Axial chest CT slice 77 of 240 (counted from the lowest slice); tube voltage 120 kVp, convolution kernel BONE; slices 1.25 mm thick, image width 360 mm.
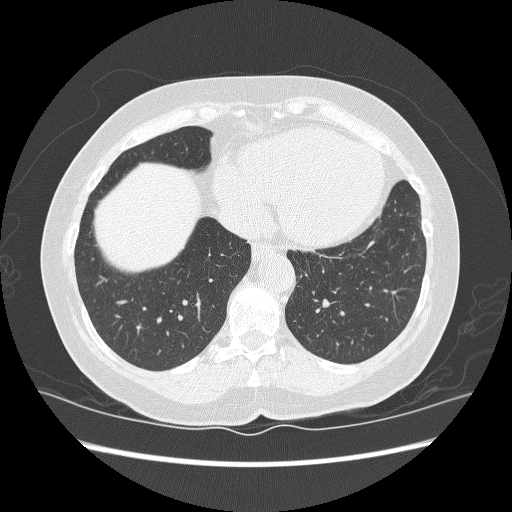
Pulmonary nodule outlined by one of the four readers; box left=369, top=241, right=375, bottom=246 (that reader's outline on this slice); longest diameter on this slice 5.1 mm. Ratings by that reader, for the whole nodule: texture 5/5 (solid); margin 4/5; sphericity 2/5; calcification absent; internal structure soft tissue; subtlety 1/5; malignancy likelihood 3/5. Scale key (1–5): texture non-solid→solid, margin indistinct→circumscribed, sphericity linear→round, subtlety extremely subtle→obvious, malignancy likelihood highly unlikely→highly suspicious of cancer. Box edges are in pixels from the top-left corner of the image.